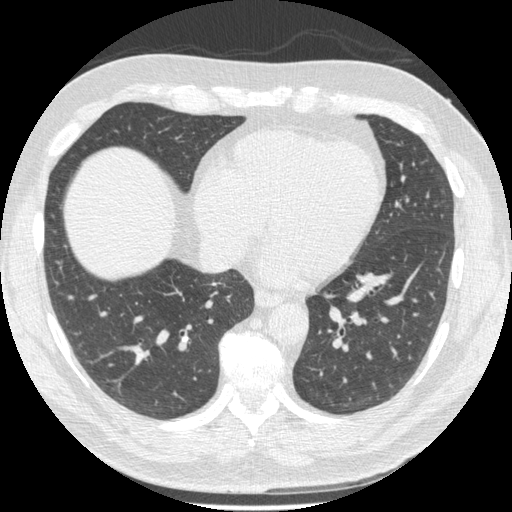
Axial slice 218 of 557 of a chest CT (slice 1 is the lowest), reconstructed with the STANDARD kernel at 120 kVp; 1.25 mm slice thickness and 360 mm image width.
Pulmonary nodule outlined by all four readers; box left=182, top=336, right=188, bottom=343 (the union of the readers' outlines on this slice); the four outlines give a longest diameter on this slice between 5.1 and 5.5 mm. Ratings across the readers, for the whole nodule: texture 5/5 (solid), all four readers agreeing; margin 5/5 (circumscribed) from all four readers; sphericity from 3/5 (ovoid) to 5/5 (round) across the four readers; calcification: solid calcification (three), absent (one); internal structure soft tissue from all four readers; subtlety from 3/5 to 5/5 across the four readers; malignancy likelihood 1–2/5 (the readers disagree). Scale key (1–5): texture non-solid→solid, margin indistinct→circumscribed, sphericity linear→round, subtlety extremely subtle→obvious, malignancy likelihood highly unlikely→highly suspicious of cancer. Box edges are in pixels from the top-left corner of the image.